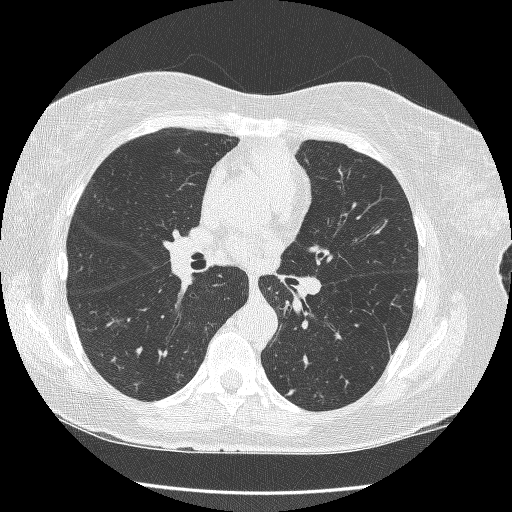
Axial slice 135 of 246 of a chest CT (slice 1 is the lowest), reconstructed with the BONE kernel at 120 kVp; 1.25 mm slice thickness and 316 mm image width.
Pulmonary nodule outlined by all four readers; box left=284, top=388, right=296, bottom=397 (the union of the readers' outlines on this slice); longest diameter on this slice 6.6–8.4 mm across the four outlines. The readers' ratings, as ranges where they differ, for the whole nodule: texture from 4/5 to 5/5 (solid) across the four readers; margin from 3/5 to 5/5 (circumscribed) across the four readers; sphericity from 2/5 to 4/5 across the four readers; calcification absent from all four readers; internal structure soft tissue from all four readers; subtlety rated between 3 and 5 out of 5 by the four readers; malignancy likelihood 2–3/5 (the readers disagree). Scale key (1–5): texture non-solid→solid, margin indistinct→circumscribed, sphericity linear→round, subtlety extremely subtle→obvious, malignancy likelihood highly unlikely→highly suspicious of cancer. Box edges are in pixels from the top-left corner of the image.